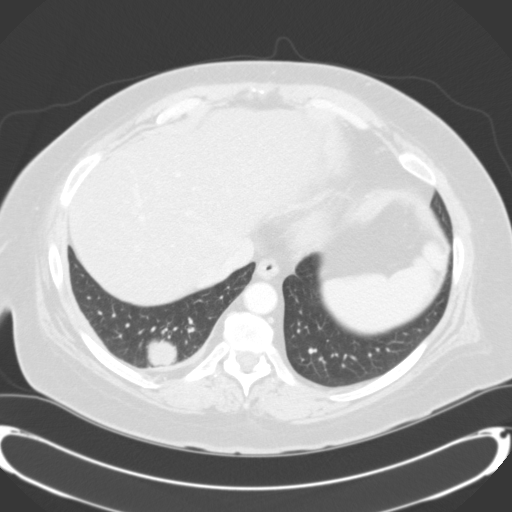
Axial slice 55 of 124 of a chest CT (slice 1 is the lowest), reconstructed with the B31f kernel at 120 kVp; 3.00 mm slice thickness and 391 mm image width.
Pulmonary nodule at left=146, top=339, right=178, bottom=367 (box = the union of the readers' outlines on this slice), outlined by three of the four readers; median longest diameter on this slice 26.1 mm (readers' outlines 24.6–26.1 mm). Ratings, median across the readers with their spread, for the whole nodule: texture 5/5 (solid) at the median of three readers, spread 4/5 to 5/5 (solid); median margin 5/5 (circumscribed) (readers ranged 4/5 to 5/5 (circumscribed)); sphericity 4/5, all three readers agreeing; calcification absent from all three readers; internal structure soft tissue from all three readers; subtlety 5/5, all three readers agreeing; malignancy likelihood 3/5 at the median of three readers, spread 3–5. Scale key (1–5): texture non-solid→solid, margin indistinct→circumscribed, sphericity linear→round, subtlety extremely subtle→obvious, malignancy likelihood highly unlikely→highly suspicious of cancer. Box edges are in pixels from the top-left corner of the image.